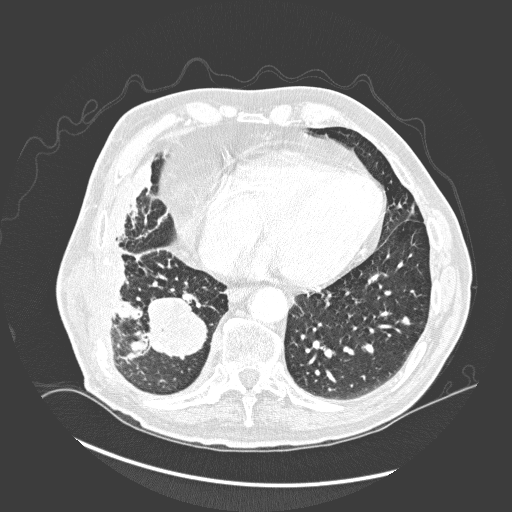
One axial slice (78 of 300, counting up from the lowest) of a chest CT acquired at 120 kVp with the D kernel; the image is 381 mm wide and the slice is 1.00 mm thick.
Pulmonary nodule outlined by all four readers; box left=400, top=316, right=410, bottom=325 (the union of the readers' outlines on this slice); longest diameter on this slice 7.5 mm on average over the four outlines (6.0–8.7 mm). The readers' prevailing ratings and who disagreed, for the whole nodule: most readers (three of four) put texture at 5/5 (solid), others 4/5 (one); margin 4/5 by two of four readers; the rest gave 2/5 (one), 5/5 (circumscribed) (one); sphericity 3/5 (ovoid) by three of four readers; the rest gave 4/5 (one); calcification absent, all four readers agreeing; internal structure soft tissue, all four readers agreeing; subtlety 4/5 by two of four readers; the rest gave 2/5 (one), 3/5 (one); malignancy likelihood split among the readers: 1/5 (one), 2/5 (one), 3/5 (one), 4/5 (one). Scale key (1–5): texture non-solid→solid, margin indistinct→circumscribed, sphericity linear→round, subtlety extremely subtle→obvious, malignancy likelihood highly unlikely→highly suspicious of cancer. Box edges are in pixels from the top-left corner of the image.